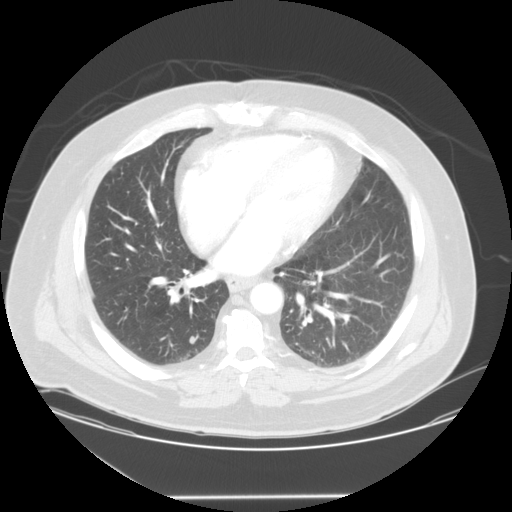
One axial slice (68 of 127, counting up from the lowest) of a chest CT acquired at 120 kVp with the STANDARD kernel; the image is 440 mm wide and the slice is 2.50 mm thick.
Pulmonary nodule at left=188, top=335, right=197, bottom=344 (box = the union of the readers' outlines on this slice), outlined by all four readers; longest diameter on this slice 7.3 mm on average over the four outlines (6.9–7.4 mm). The readers' prevailing ratings and who disagreed, for the whole nodule: texture 5/5 (solid) from all four readers; margin split among the readers: 4/5 (two), 5/5 (circumscribed) (two); sphericity 4/5 by two of four readers; the rest gave 3/5 (ovoid) (one), 5/5 (round) (one); calcification absent from all four readers; internal structure soft tissue from all four readers; most readers (three of four) put subtlety at 4/5, others 3/5 (one); malignancy likelihood split among the readers: 2/5 (two), 3/5 (two). Scale key (1–5): texture non-solid→solid, margin indistinct→circumscribed, sphericity linear→round, subtlety extremely subtle→obvious, malignancy likelihood highly unlikely→highly suspicious of cancer. Box edges are in pixels from the top-left corner of the image.